One axial slice (73 of 127, counting up from the lowest) of a chest CT acquired at 120 kVp with the STANDARD kernel; the image is 360 mm wide and the slice is 2.50 mm thick.
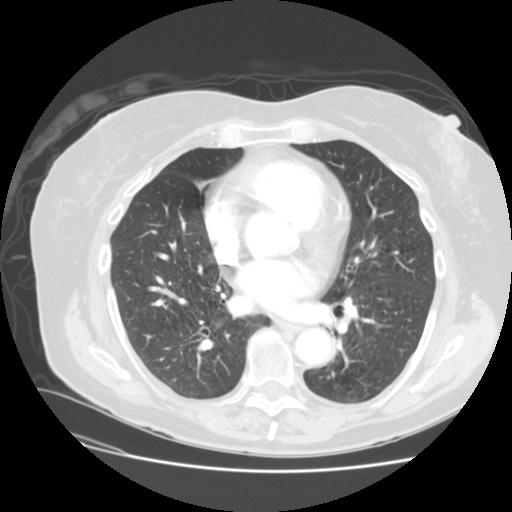
The readers outlined no nodule of 3 mm or more on this slice.